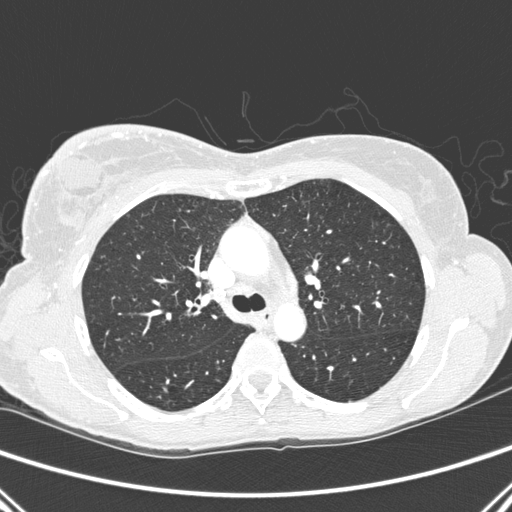
Axial slice 183 of 275 of a chest CT (slice 1 is the lowest), reconstructed with the D kernel at 120 kVp; 1.00 mm slice thickness and 337 mm image width.
Pulmonary nodule at left=348, top=400, right=352, bottom=402 (box = the union of the readers' outlines on this slice), outlined by two of the four readers; median longest diameter on this slice 2.1 mm (readers' outlines 1.5–2.7 mm). Ratings, median across the readers with their spread, for the whole nodule: texture 5/5 (solid), both readers agreeing; median margin 4.5/5 (readers ranged 4/5 to 5/5 (circumscribed)); sphericity 5/5 (round) from both readers; calcification absent from both readers; internal structure soft tissue from both readers; median subtlety 3/5 (readers ranged 2–4); malignancy likelihood 1/5, both readers agreeing. Scale key (1–5): texture non-solid→solid, margin indistinct→circumscribed, sphericity linear→round, subtlety extremely subtle→obvious, malignancy likelihood highly unlikely→highly suspicious of cancer. Box edges are in pixels from the top-left corner of the image.